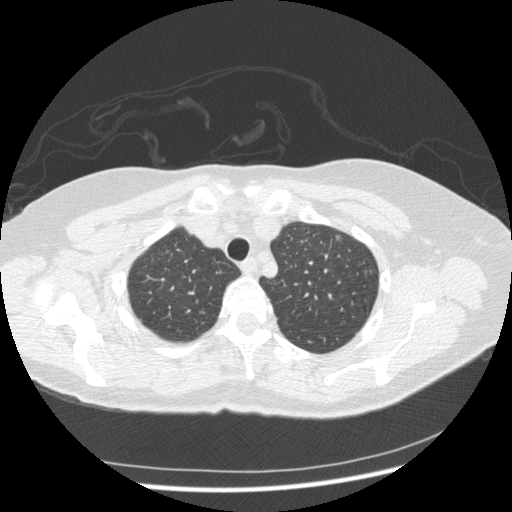
Axial chest CT slice 363 of 436 (counted from the lowest slice); tube voltage 120 kVp, convolution kernel STANDARD; slices 1.25 mm thick, image width 360 mm.
Pulmonary nodule outlined by one of the four readers; box left=335, top=235, right=342, bottom=240 (that reader's outline on this slice); longest diameter on this slice 5.7 mm. That reader's ratings, for the whole nodule: texture 5/5 (solid); margin 4/5; sphericity 3/5 (ovoid); calcification absent; internal structure soft tissue; subtlety 4/5; malignancy likelihood 5/5. Scale key (1–5): texture non-solid→solid, margin indistinct→circumscribed, sphericity linear→round, subtlety extremely subtle→obvious, malignancy likelihood highly unlikely→highly suspicious of cancer. Box edges are in pixels from the top-left corner of the image.